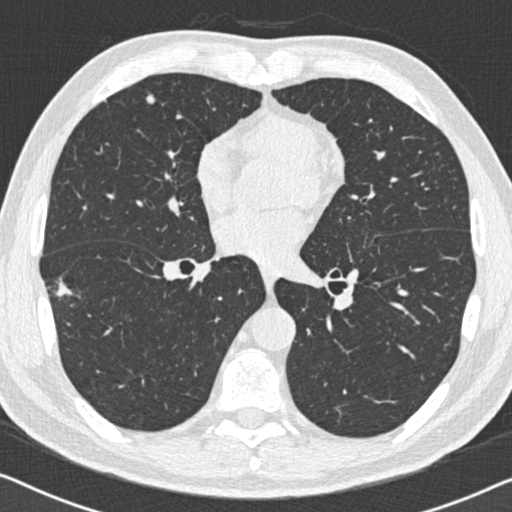
This is axial slice 298 of 558 (slice 1 is the lowest) of a chest CT; the image is 332 mm wide and the slice is 0.75 mm thick. Two pulmonary nodules on this slice, listed from the image's left to its right. (1) Pulmonary nodule at left=47, top=276, right=73, bottom=301 (box = the union of the readers' outlines on this slice), outlined by all four readers; median longest diameter on this slice 13.5 mm (readers' outlines 11.5–17.5 mm). Median ratings and the readers' spread, for the whole nodule: texture 4.5/5 at the median of four readers, spread 3/5 (part-solid) to 5/5 (solid); margin 3/5 at the median of four readers, spread 1/5 (indistinct) to 4/5; sphericity 3/5 (ovoid) at the median of four readers, spread 2/5 to 4/5; calcification absent from all four readers; internal structure soft tissue from all four readers; subtlety 5/5 at the median of four readers, spread 4–5; median malignancy likelihood 4/5 (readers ranged 4–5). (2) Pulmonary nodule at left=145, top=93, right=156, bottom=105 (box = the union of the readers' outlines on this slice), outlined by all four readers; longest diameter on this slice 5.6–8.0 mm across the four outlines. The readers' ratings, as ranges where they differ, for the whole nodule: texture from 4/5 to 5/5 (solid) across the four readers; margin from 4/5 to 5/5 (circumscribed) across the four readers; sphericity from 3/5 (ovoid) to 4/5 across the four readers; calcification absent from all four readers; internal structure soft tissue, all four readers agreeing; subtlety from 4/5 to 5/5 across the four readers; malignancy likelihood 3–4/5 (the readers disagree). Scale key (1–5): texture non-solid→solid, margin indistinct→circumscribed, sphericity linear→round, subtlety extremely subtle→obvious, malignancy likelihood highly unlikely→highly suspicious of cancer. Box edges are in pixels from the top-left corner of the image.
Acquired at 120 kVp and reconstructed with the B30f kernel.